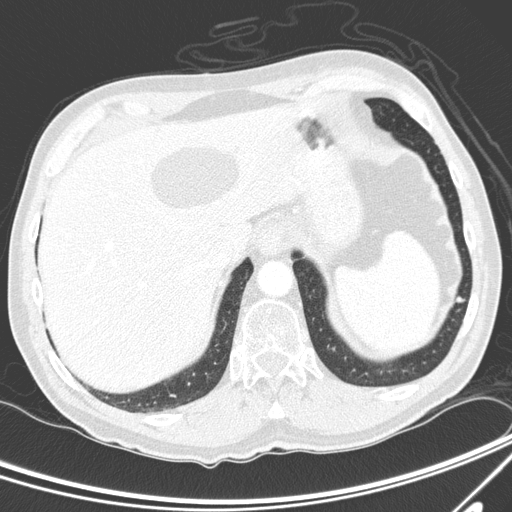
Axial slice 43 of 300 of a chest CT (slice 1 is the lowest), reconstructed with the D kernel at 120 kVp; 2.00 mm slice thickness and 347 mm image width.
Pulmonary nodule at left=456, top=296, right=465, bottom=303 (box = the union of the readers' outlines on this slice), outlined by three of the four readers; median longest diameter on this slice 6.4 mm (readers' outlines 4.9–6.4 mm). Median ratings and the readers' spread, for the whole nodule: texture 5/5 (solid), all three readers agreeing; median margin 5/5 (circumscribed) (readers ranged 4/5 to 5/5 (circumscribed)); median sphericity 4/5 (readers ranged 4/5 to 5/5 (round)); calcification absent, all three readers agreeing; internal structure soft tissue, all three readers agreeing; median subtlety 4/5 (readers ranged 3–4); malignancy likelihood 3/5 at the median of three readers, spread 2–3. Scale key (1–5): texture non-solid→solid, margin indistinct→circumscribed, sphericity linear→round, subtlety extremely subtle→obvious, malignancy likelihood highly unlikely→highly suspicious of cancer. Box edges are in pixels from the top-left corner of the image.